One axial slice (326 of 516, counting up from the lowest) of a chest CT acquired at 120 kVp with the STANDARD kernel; the image is 420 mm wide and the slice is 1.25 mm thick.
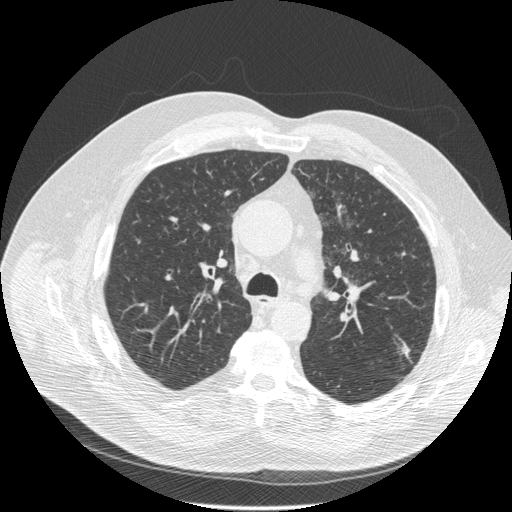
Pulmonary nodule outlined by three of the four readers, two of them on this slice; box left=403, top=345, right=412, bottom=355 (the union of the readers' outlines on this slice); longest diameter on this slice 7.3–8.4 mm across the two outlines. The readers' ratings, as ranges where they differ, for the whole nodule: texture from 3/5 (part-solid) to 5/5 (solid) across the three readers; margin from 3/5 to 4/5 across the three readers; sphericity 2/5, all three readers agreeing; calcification absent from all three readers; internal structure soft tissue from all three readers; subtlety 5/5, all three readers agreeing; malignancy likelihood 4/5 from all three readers. Scale key (1–5): texture non-solid→solid, margin indistinct→circumscribed, sphericity linear→round, subtlety extremely subtle→obvious, malignancy likelihood highly unlikely→highly suspicious of cancer. Box edges are in pixels from the top-left corner of the image.